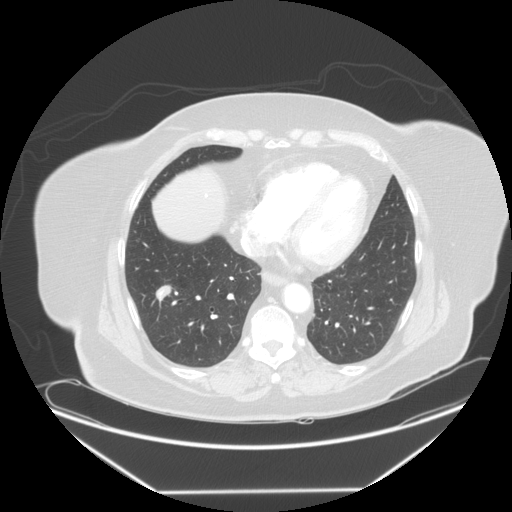
Chest CT, axial plane, 120 kVp, kernel STANDARD. Slice 57/139 from the bottom of the scan; thickness 2.50 mm; image width 460 mm.
Pulmonary nodule, outlined by three of the four readers. Box on this slice left=155, top=285, right=172, bottom=301, the union of the readers' outlines on this slice; the three outlines give a longest diameter on this slice between 16.7 and 17.4 mm. The readers' ratings, as ranges where they differ, for the whole nodule: texture 5/5 (solid) from all three readers; margin from 4/5 to 5/5 (circumscribed) across the three readers; sphericity from 2/5 to 3/5 (ovoid) across the three readers; calcification absent from all three readers; internal structure soft tissue, all three readers agreeing; subtlety 5/5 from all three readers; malignancy likelihood rated between 3 and 4 out of 5 by the three readers. Scale key (1–5): texture non-solid→solid, margin indistinct→circumscribed, sphericity linear→round, subtlety extremely subtle→obvious, malignancy likelihood highly unlikely→highly suspicious of cancer. Box edges are in pixels from the top-left corner of the image.